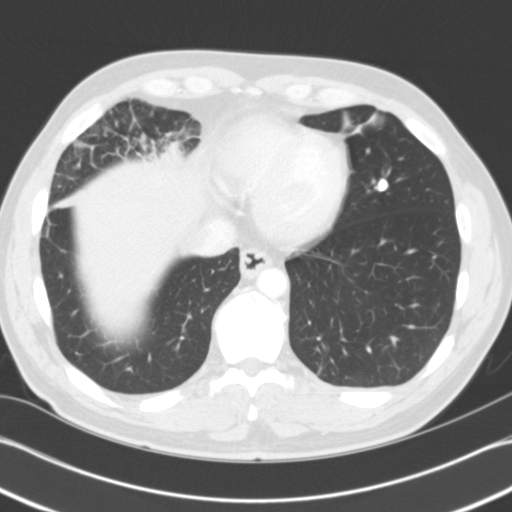
One axial slice (44 of 121, counting up from the lowest) of a chest CT acquired at 120 kVp with the B31f kernel; the image is 345 mm wide and the slice is 3.00 mm thick.
Pulmonary nodule outlined by all four readers; box left=375, top=179, right=388, bottom=192 (the union of the readers' outlines on this slice); longest diameter on this slice 9.2 mm on average over the four outlines (8.8–9.4 mm). The readers' prevailing ratings and who disagreed, for the whole nodule: texture 5/5 (solid), all four readers agreeing; margin 5/5 (circumscribed) from all four readers; sphericity split among the readers: 4/5 (two), 5/5 (round) (two); calcification solid calcification, all four readers agreeing; internal structure soft tissue from all four readers; subtlety 5/5 from all four readers; malignancy likelihood 1/5 from all four readers. Scale key (1–5): texture non-solid→solid, margin indistinct→circumscribed, sphericity linear→round, subtlety extremely subtle→obvious, malignancy likelihood highly unlikely→highly suspicious of cancer. Box edges are in pixels from the top-left corner of the image.